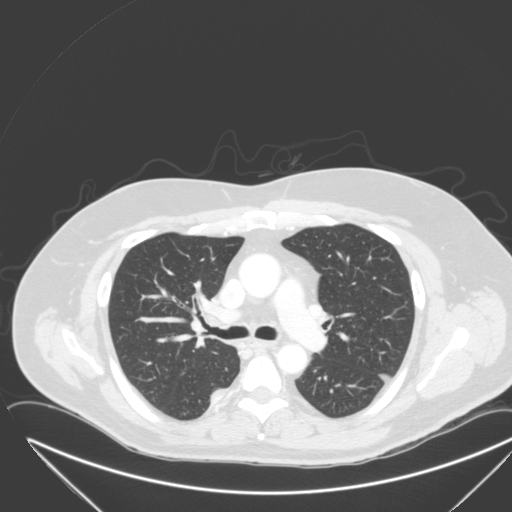
Slice 201/315 of a chest CT, counting up from the lowest; image width 425 mm, slice thickness 2.00 mm. Pulmonary nodule outlined by one of the four readers; box left=211, top=390, right=225, bottom=404 (that reader's outline on this slice); longest diameter on this slice 16.4 mm. Ratings by that reader, for the whole nodule: texture 5/5 (solid); margin 4/5; sphericity 2/5; calcification absent; internal structure soft tissue; subtlety 5/5; malignancy likelihood 4/5. Scale key (1–5): texture non-solid→solid, margin indistinct→circumscribed, sphericity linear→round, subtlety extremely subtle→obvious, malignancy likelihood highly unlikely→highly suspicious of cancer. Box edges are in pixels from the top-left corner of the image.
Tube voltage 120 kVp; convolution kernel B.